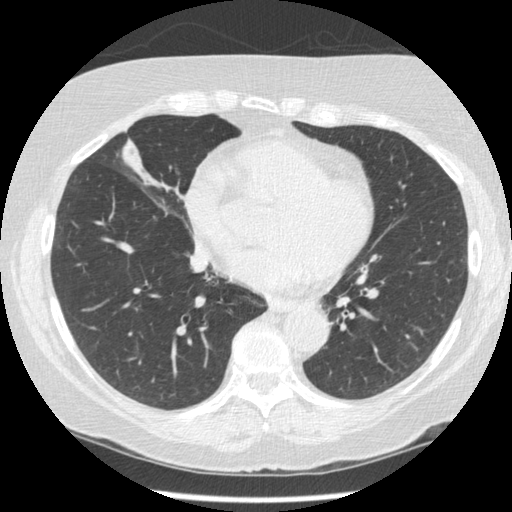
Chest CT, axial plane, 120 kVp, kernel STANDARD. Slice 202/484 from the bottom of the scan; thickness 1.25 mm; image width 340 mm.
Pulmonary nodule outlined by one of the four readers; box left=84, top=294, right=90, bottom=298 (that reader's outline on this slice); longest diameter on this slice 4.2 mm. That reader's ratings, for the whole nodule: texture 5/5 (solid); margin 4/5; sphericity 5/5 (round); calcification absent; internal structure soft tissue; subtlety 5/5; malignancy likelihood 3/5. Scale key (1–5): texture non-solid→solid, margin indistinct→circumscribed, sphericity linear→round, subtlety extremely subtle→obvious, malignancy likelihood highly unlikely→highly suspicious of cancer. Box edges are in pixels from the top-left corner of the image.